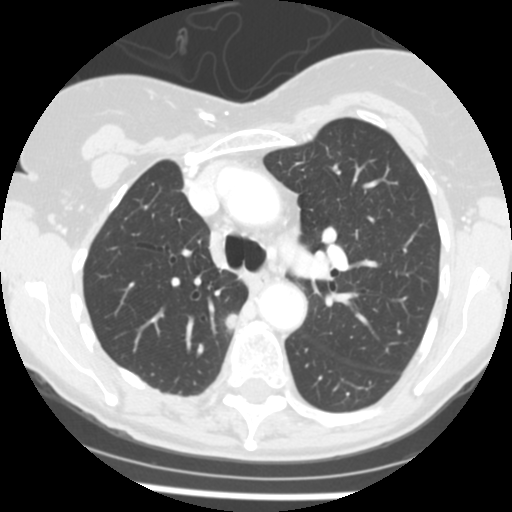
Chest CT, axial plane, 120 kVp, kernel STANDARD. Slice 167/245 from the bottom of the scan; thickness 2.50 mm; image width 280 mm.
Pulmonary nodule at left=225, top=312, right=237, bottom=331 (box = the union of the readers' outlines on this slice), outlined by all four readers; longest diameter on this slice 9.3 mm on average over the four outlines (8.6–10.1 mm). The readers' prevailing ratings and who disagreed, for the whole nodule: texture 5/5 (solid) from all four readers; margin 4/5 by two of four readers; the rest gave 3/5 (one), 5/5 (circumscribed) (one); sphericity split among the readers: 2/5 (one), 3/5 (ovoid) (one), 4/5 (one), 5/5 (round) (one); calcification absent from all four readers; internal structure soft tissue, all four readers agreeing; subtlety 4/5 by three of four readers; the rest gave 5/5 (one); malignancy likelihood 4/5 by two of four readers; the rest gave 3/5 (one), 5/5 (one). Scale key (1–5): texture non-solid→solid, margin indistinct→circumscribed, sphericity linear→round, subtlety extremely subtle→obvious, malignancy likelihood highly unlikely→highly suspicious of cancer. Box edges are in pixels from the top-left corner of the image.